Chest CT, axial plane, 130 kVp, kernel B31s. Slice 70/124 from the bottom of the scan; thickness 3.00 mm; image width 336 mm.
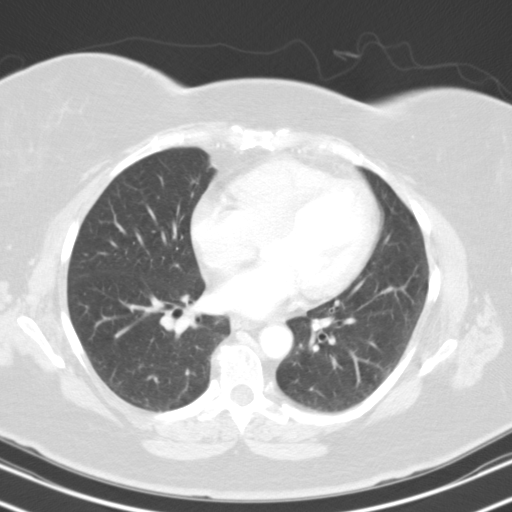
No nodule of 3 mm or larger was outlined by any of the four readers on this slice.